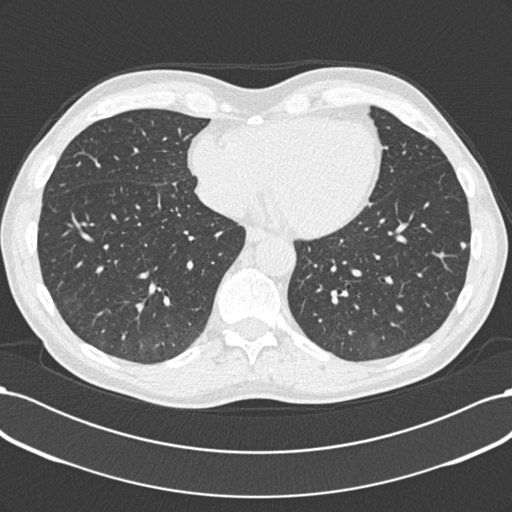
One axial slice (72 of 198, counting up from the lowest) of a chest CT acquired at 120 kVp with the B30f kernel; the image is 360 mm wide and the slice is 2.00 mm thick.
Pulmonary nodule at left=459, top=242, right=467, bottom=250 (box = the union of the readers' outlines on this slice), outlined by three of the four readers; longest diameter on this slice 6.5–6.6 mm across the three outlines. The readers' ratings, as ranges where they differ, for the whole nodule: texture from 4/5 to 5/5 (solid) across the three readers; margin from 4/5 to 5/5 (circumscribed) across the three readers; sphericity from 4/5 to 5/5 (round) across the three readers; calcification absent from all three readers; internal structure soft tissue from all three readers; subtlety rated between 2 and 5 out of 5 by the three readers; malignancy likelihood rated between 3 and 4 out of 5 by the three readers. Scale key (1–5): texture non-solid→solid, margin indistinct→circumscribed, sphericity linear→round, subtlety extremely subtle→obvious, malignancy likelihood highly unlikely→highly suspicious of cancer. Box edges are in pixels from the top-left corner of the image.